One axial slice (115 of 244, counting up from the lowest) of a chest CT acquired at 120 kVp with the BONE kernel; the image is 345 mm wide and the slice is 1.25 mm thick.
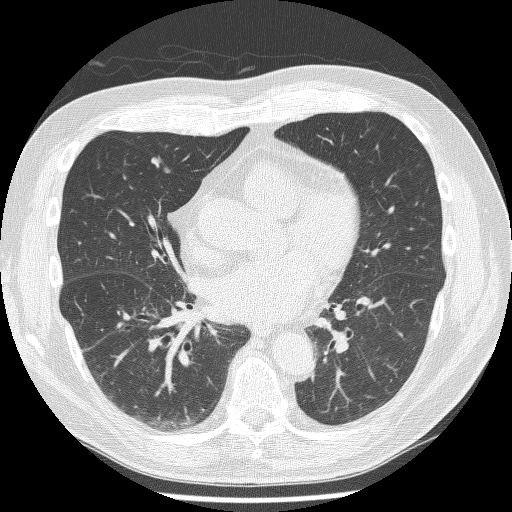
Pulmonary nodule, outlined by all four readers. Box on this slice left=151, top=156, right=160, bottom=167, the union of the readers' outlines on this slice; median longest diameter on this slice 6.8 mm (readers' outlines 5.1–6.9 mm). Median ratings and the readers' spread, for the whole nodule: texture 4.5/5 at the median of four readers, spread 4/5 to 5/5 (solid); median margin 3.5/5 (readers ranged 3/5 to 5/5 (circumscribed)); sphericity 3.5/5 at the median of four readers, spread 2/5 to 4/5; calcification absent from all four readers; internal structure soft tissue from all four readers; subtlety 4/5 at the median of four readers, spread 4–5; malignancy likelihood 3/5 from all four readers. Scale key (1–5): texture non-solid→solid, margin indistinct→circumscribed, sphericity linear→round, subtlety extremely subtle→obvious, malignancy likelihood highly unlikely→highly suspicious of cancer. Box edges are in pixels from the top-left corner of the image.